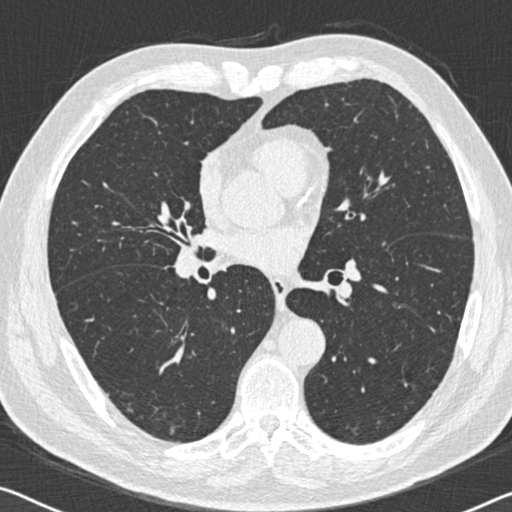
One axial slice (303 of 536, counting up from the lowest) of a chest CT acquired at 120 kVp with the B30f kernel; the image is 336 mm wide and the slice is 0.75 mm thick.
Pulmonary nodule outlined by three of the four readers, two of them on this slice; box left=170, top=427, right=175, bottom=435 (the union of the readers' outlines on this slice); longest diameter on this slice 2.9–5.6 mm across the two outlines. The readers' ratings, as ranges where they differ, for the whole nodule: texture from 4/5 to 5/5 (solid) across the three readers; margin 4/5, all three readers agreeing; sphericity from 3/5 (ovoid) to 4/5 across the three readers; calcification: absent (two), non-central calcification (one); internal structure soft tissue, all three readers agreeing; subtlety from 3/5 to 5/5 across the three readers; malignancy likelihood rated between 2 and 3 out of 5 by the three readers. Scale key (1–5): texture non-solid→solid, margin indistinct→circumscribed, sphericity linear→round, subtlety extremely subtle→obvious, malignancy likelihood highly unlikely→highly suspicious of cancer. Box edges are in pixels from the top-left corner of the image.